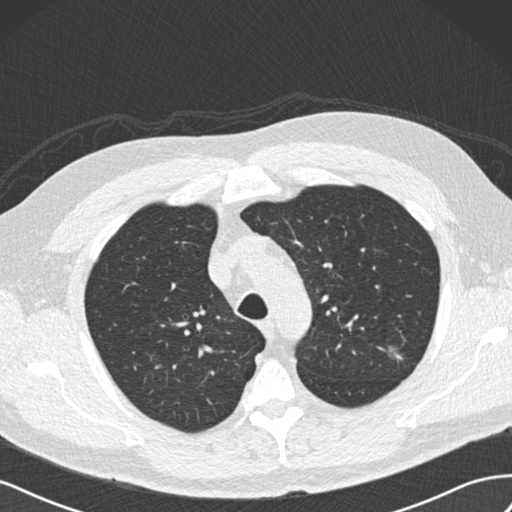
Axial chest CT slice 160 of 206 (counted from the lowest slice); 2.00 mm thick, image width 360 mm. Pulmonary nodule at left=387, top=345, right=402, bottom=359 (box = the union of the readers' outlines on this slice), outlined by three of the four readers; the three outlines give a longest diameter on this slice between 13.0 and 14.0 mm. The readers' ratings, as ranges where they differ, for the whole nodule: texture from 1/5 (non-solid) to 3/5 (part-solid) across the three readers; margin from 1/5 (indistinct) to 3/5 across the three readers; sphericity 2/5 from all three readers; calcification absent, all three readers agreeing; internal structure: soft tissue (two), air (one); subtlety 3–4/5 (the readers disagree); malignancy likelihood from 3/5 to 4/5 across the three readers. Scale key (1–5): texture non-solid→solid, margin indistinct→circumscribed, sphericity linear→round, subtlety extremely subtle→obvious, malignancy likelihood highly unlikely→highly suspicious of cancer. Box edges are in pixels from the top-left corner of the image.
Scan settings: 120 kVp, B30f reconstruction kernel.